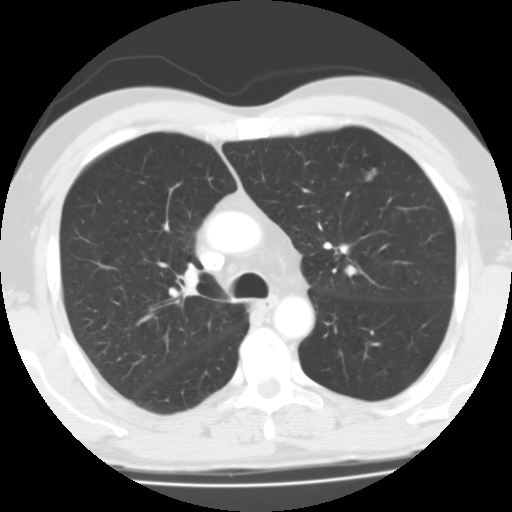
One axial slice (91 of 127, counting up from the lowest) of a chest CT acquired at 135 kVp with the FC01 kernel; the image is 347 mm wide and the slice is 3.00 mm thick.
Pulmonary nodule at left=365, top=167, right=377, bottom=182 (box = the union of the readers' outlines on this slice), outlined by all four readers; longest diameter on this slice 9.8–12.1 mm across the four outlines. Ratings across the readers, for the whole nodule: texture 5/5 (solid), all four readers agreeing; margin from 4/5 to 5/5 (circumscribed) across the four readers; sphericity from 3/5 (ovoid) to 5/5 (round) across the four readers; calcification absent from all four readers; internal structure soft tissue from all four readers; subtlety 5/5 from all four readers; malignancy likelihood 3–5/5 (the readers disagree). Scale key (1–5): texture non-solid→solid, margin indistinct→circumscribed, sphericity linear→round, subtlety extremely subtle→obvious, malignancy likelihood highly unlikely→highly suspicious of cancer. Box edges are in pixels from the top-left corner of the image.